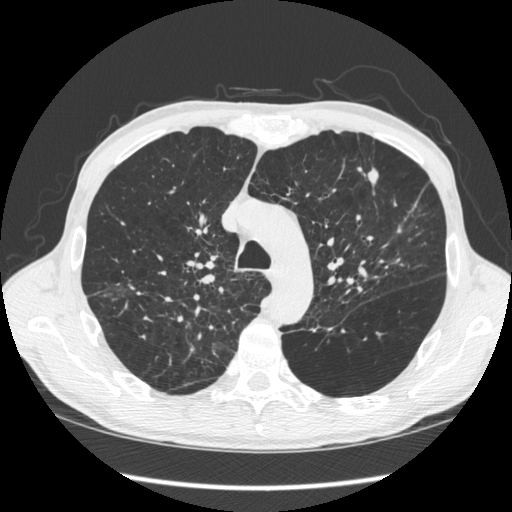
One axial slice (416 of 583, counting up from the lowest) of a chest CT acquired at 120 kVp with the STANDARD kernel; the image is 360 mm wide and the slice is 1.25 mm thick.
Pulmonary nodule at left=367, top=167, right=379, bottom=187 (box = the union of the readers' outlines on this slice), outlined by all four readers; median longest diameter on this slice 11.4 mm (readers' outlines 8.2–14.1 mm). Ratings, median across the readers with their spread, for the whole nodule: texture 5/5 (solid), all four readers agreeing; median margin 4.5/5 (readers ranged 3/5 to 5/5 (circumscribed)); median sphericity 3/5 (ovoid) (readers ranged 2/5 to 5/5 (round)); calcification absent, all four readers agreeing; internal structure soft tissue, all four readers agreeing; subtlety 4.5/5 at the median of four readers, spread 3–5; malignancy likelihood 4.5/5 at the median of four readers, spread 2–5. Scale key (1–5): texture non-solid→solid, margin indistinct→circumscribed, sphericity linear→round, subtlety extremely subtle→obvious, malignancy likelihood highly unlikely→highly suspicious of cancer. Box edges are in pixels from the top-left corner of the image.